Axial chest CT slice 89 of 181 (counted from the lowest slice); tube voltage 120 kVp, convolution kernel B30f; slices 2.00 mm thick, image width 340 mm.
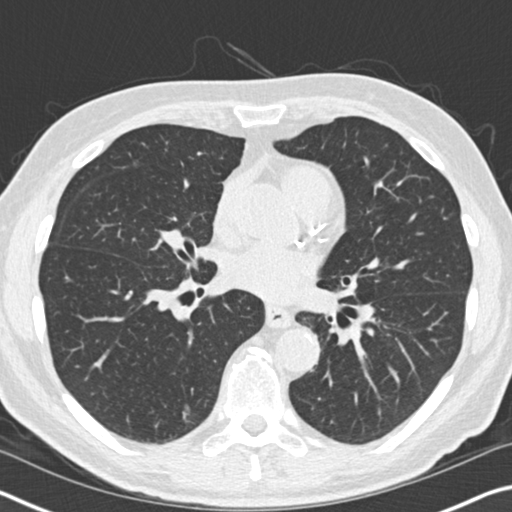
Pulmonary nodule at left=184, top=404, right=190, bottom=411 (box = the union of the readers' outlines on this slice), outlined by all four readers, three of them on this slice; longest diameter on this slice 3.9–5.4 mm across the three outlines. Ratings across the readers, for the whole nodule: texture from 4/5 to 5/5 (solid) across the four readers; margin 4/5, all four readers agreeing; sphericity from 2/5 to 5/5 (round) across the four readers; calcification absent, all four readers agreeing; internal structure soft tissue from all four readers; subtlety rated between 3 and 5 out of 5 by the four readers; malignancy likelihood 2–3/5 (the readers disagree). Scale key (1–5): texture non-solid→solid, margin indistinct→circumscribed, sphericity linear→round, subtlety extremely subtle→obvious, malignancy likelihood highly unlikely→highly suspicious of cancer. Box edges are in pixels from the top-left corner of the image.